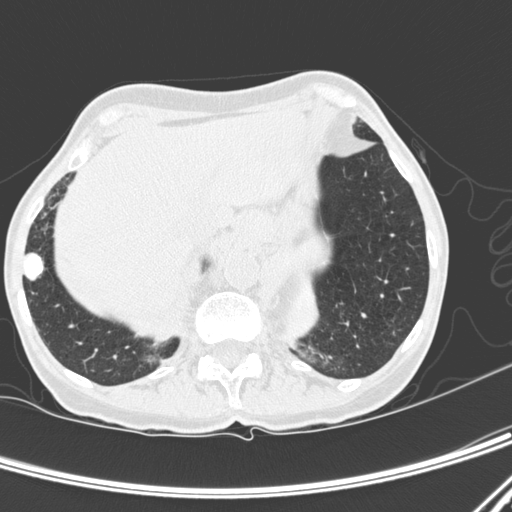
Axial chest CT slice 52 of 300 (counted from the lowest slice); 1.00 mm thick, image width 311 mm. Pulmonary nodule, outlined by all four readers. Box on this slice left=23, top=251, right=43, bottom=281, the union of the readers' outlines on this slice; longest diameter on this slice 17.5 mm on average over the four outlines (16.6–19.2 mm). Ratings, by the readers' most common answer with dissent counted, for the whole nodule: texture 5/5 (solid), all four readers agreeing; margin 5/5 (circumscribed), all four readers agreeing; most readers (three of four) put sphericity at 4/5, others 5/5 (round) (one); calcification solid calcification by three of four readers, absent (one); internal structure soft tissue, all four readers agreeing; subtlety 5/5, all four readers agreeing; most readers (three of four) put malignancy likelihood at 1/5, others 4/5 (one). Scale key (1–5): texture non-solid→solid, margin indistinct→circumscribed, sphericity linear→round, subtlety extremely subtle→obvious, malignancy likelihood highly unlikely→highly suspicious of cancer. Box edges are in pixels from the top-left corner of the image.
Tube voltage 120 kVp; convolution kernel D.